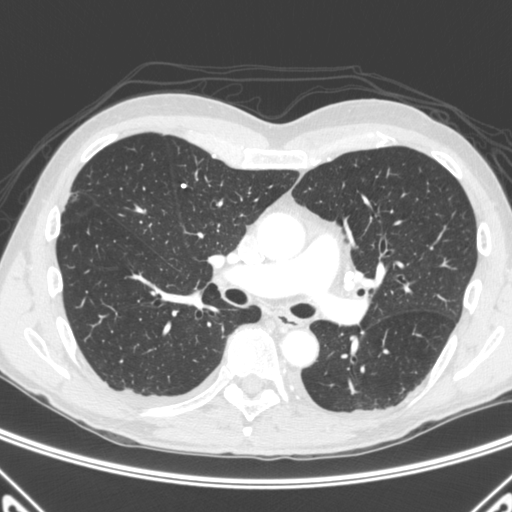
Axial chest CT slice 247 of 445 (counted from the lowest slice); 1.50 mm thick, image width 346 mm. Pulmonary nodule at left=180, top=183, right=187, bottom=189 (box = the union of the readers' outlines on this slice), outlined by all four readers; median longest diameter on this slice 4.4 mm (readers' outlines 3.9–5.4 mm). Ratings, median across the readers with their spread, for the whole nodule: texture 5/5 (solid), all four readers agreeing; margin 5/5 (circumscribed) from all four readers; sphericity 5/5 (round) at the median of four readers, spread 4/5 to 5/5 (round); calcification: solid calcification (three), central calcification (one); internal structure soft tissue from all four readers; median subtlety 5/5 (readers ranged 4–5); malignancy likelihood 1/5, all four readers agreeing. Scale key (1–5): texture non-solid→solid, margin indistinct→circumscribed, sphericity linear→round, subtlety extremely subtle→obvious, malignancy likelihood highly unlikely→highly suspicious of cancer. Box edges are in pixels from the top-left corner of the image.
Scan settings: 120 kVp, C reconstruction kernel.